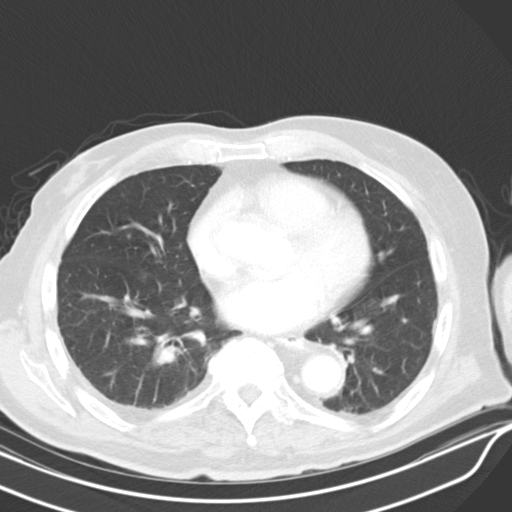
Axial chest CT slice 227 of 319 (counted from the lowest slice); tube voltage 130 kVp, convolution kernel B30s; slices 4.00 mm thick, image width 373 mm.
Pulmonary nodule at left=331, top=317, right=341, bottom=325 (box = that reader's outline on this slice), outlined by one of the four readers; longest diameter on this slice 7.6 mm. Ratings by that reader, for the whole nodule: texture 4/5; margin 2/5; sphericity 2/5; calcification absent; internal structure soft tissue; subtlety 3/5; malignancy likelihood 3/5. Scale key (1–5): texture non-solid→solid, margin indistinct→circumscribed, sphericity linear→round, subtlety extremely subtle→obvious, malignancy likelihood highly unlikely→highly suspicious of cancer. Box edges are in pixels from the top-left corner of the image.